Chest CT, axial plane, 120 kVp, kernel STANDARD. Slice 169/461 from the bottom of the scan; thickness 1.25 mm; image width 330 mm.
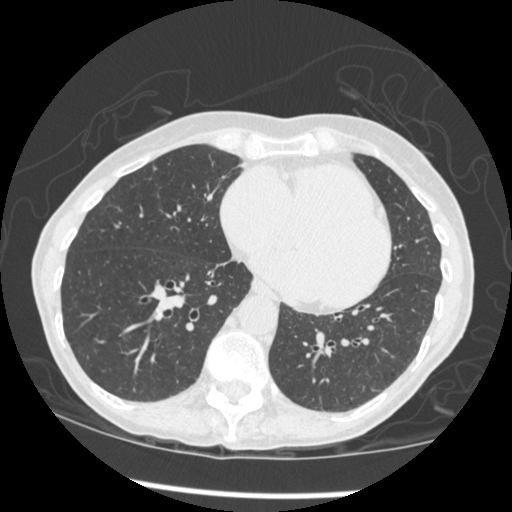
Pulmonary nodule at left=153, top=165, right=158, bottom=171 (box = the union of the readers' outlines on this slice), outlined by all four readers; longest diameter on this slice 3.3 mm on average over the four outlines (2.3–4.3 mm). Ratings, by the readers' most common answer with dissent counted, for the whole nodule: texture 5/5 (solid), all four readers agreeing; margin 5/5 (circumscribed), all four readers agreeing; most readers (three of four) put sphericity at 5/5 (round), others 4/5 (one); calcification absent, all four readers agreeing; internal structure soft tissue from all four readers; subtlety 4/5 by three of four readers; the rest gave 3/5 (one); malignancy likelihood 2/5 by two of four readers; the rest gave 1/5 (one), 3/5 (one). Scale key (1–5): texture non-solid→solid, margin indistinct→circumscribed, sphericity linear→round, subtlety extremely subtle→obvious, malignancy likelihood highly unlikely→highly suspicious of cancer. Box edges are in pixels from the top-left corner of the image.